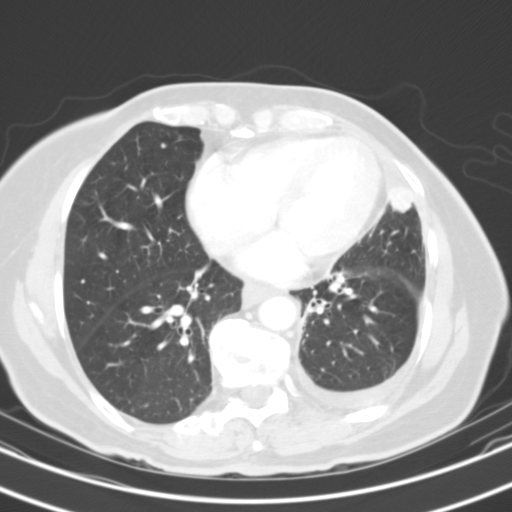
One axial slice (56 of 121, counting up from the lowest) of a chest CT acquired at 130 kVp with the B31s kernel; the image is 314 mm wide and the slice is 3.00 mm thick.
Two pulmonary nodules on this slice, listed from the image's left to its right. (1) Pulmonary nodule at left=161, top=143, right=167, bottom=148 (box = that reader's outline on this slice), outlined by one of the four readers; longest diameter on this slice 4.4 mm. That reader's ratings, for the whole nodule: texture 5/5 (solid); margin 5/5 (circumscribed); sphericity 5/5 (round); calcification absent; internal structure soft tissue; subtlety 2/5; malignancy likelihood 2/5. (2) Pulmonary nodule outlined by two of the four readers; box left=388, top=186, right=413, bottom=213 (the union of the readers' outlines on this slice); the two outlines give a longest diameter on this slice between 17.1 and 17.3 mm. The readers' ratings, as ranges where they differ, for the whole nodule: texture 5/5 (solid), both readers agreeing; margin from 3/5 to 4/5 across the two readers; sphericity from 4/5 to 5/5 (round) across the two readers; calcification absent from both readers; internal structure soft tissue from both readers; subtlety from 3/5 to 5/5 across the two readers; malignancy likelihood rated between 3 and 4 out of 5 by the two readers. Scale key (1–5): texture non-solid→solid, margin indistinct→circumscribed, sphericity linear→round, subtlety extremely subtle→obvious, malignancy likelihood highly unlikely→highly suspicious of cancer. Box edges are in pixels from the top-left corner of the image.